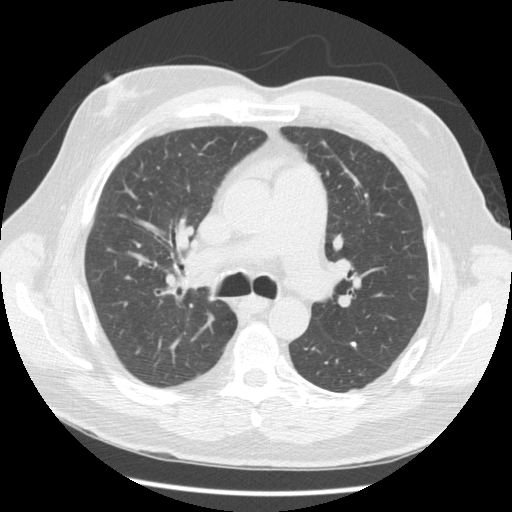
Axial chest CT slice 111 of 163 (counted from the lowest slice); tube voltage 120 kVp, convolution kernel STANDARD; slices 2.50 mm thick, image width 360 mm.
Pulmonary nodule, outlined by two of the four readers. Box on this slice left=350, top=341, right=357, bottom=349, the union of the readers' outlines on this slice; the two outlines give a longest diameter on this slice between 4.5 and 7.0 mm. Ratings across the readers, for the whole nodule: texture 5/5 (solid), both readers agreeing; margin 5/5 (circumscribed), both readers agreeing; sphericity from 4/5 to 5/5 (round) across the two readers; calcification split among the readers: solid calcification (one), absent (one); internal structure soft tissue, both readers agreeing; subtlety 5/5, both readers agreeing; malignancy likelihood 1/5, both readers agreeing. Scale key (1–5): texture non-solid→solid, margin indistinct→circumscribed, sphericity linear→round, subtlety extremely subtle→obvious, malignancy likelihood highly unlikely→highly suspicious of cancer. Box edges are in pixels from the top-left corner of the image.